Axial slice 158 of 231 of a chest CT (slice 1 is the lowest), reconstructed with the D kernel at 120 kVp; 1.00 mm slice thickness and 341 mm image width.
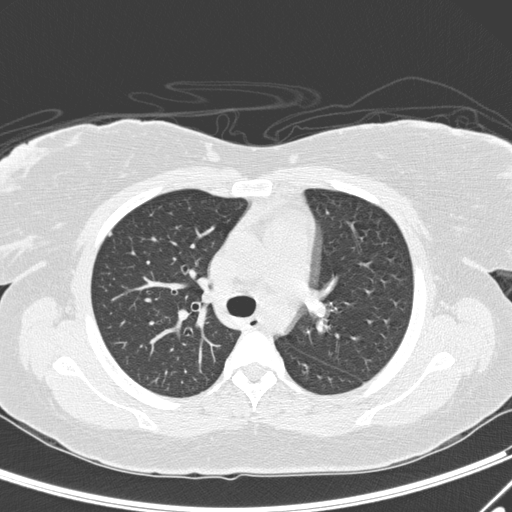
Pulmonary nodule at left=108, top=232, right=113, bottom=236 (box = that reader's outline on this slice), outlined by one of the four readers; longest diameter on this slice 3.9 mm. That reader's ratings, for the whole nodule: texture 5/5 (solid); margin 5/5 (circumscribed); sphericity 4/5; calcification absent; internal structure soft tissue; subtlety 3/5; malignancy likelihood 1/5. Scale key (1–5): texture non-solid→solid, margin indistinct→circumscribed, sphericity linear→round, subtlety extremely subtle→obvious, malignancy likelihood highly unlikely→highly suspicious of cancer. Box edges are in pixels from the top-left corner of the image.